Axial chest CT slice 316 of 375 (counted from the lowest slice); tube voltage 120 kVp, convolution kernel STANDARD; slices 1.25 mm thick, image width 320 mm.
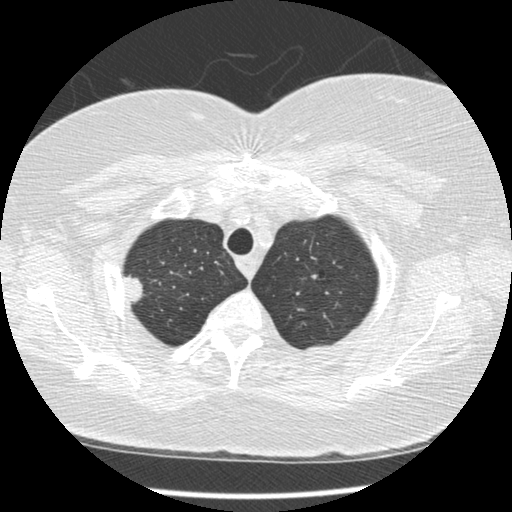
Pulmonary nodule outlined by all four readers; box left=122, top=274, right=143, bottom=305 (the union of the readers' outlines on this slice); median longest diameter on this slice 18.9 mm (readers' outlines 15.3–19.5 mm). Median ratings and the readers' spread, for the whole nodule: texture 5/5 (solid) at the median of four readers, spread 4/5 to 5/5 (solid); median margin 4/5 (readers ranged 3/5 to 5/5 (circumscribed)); sphericity 3.5/5 at the median of four readers, spread 2/5 to 5/5 (round); calcification absent, all four readers agreeing; internal structure soft tissue from all four readers; subtlety 5/5 from all four readers; median malignancy likelihood 5/5 (readers ranged 3–5). Scale key (1–5): texture non-solid→solid, margin indistinct→circumscribed, sphericity linear→round, subtlety extremely subtle→obvious, malignancy likelihood highly unlikely→highly suspicious of cancer. Box edges are in pixels from the top-left corner of the image.